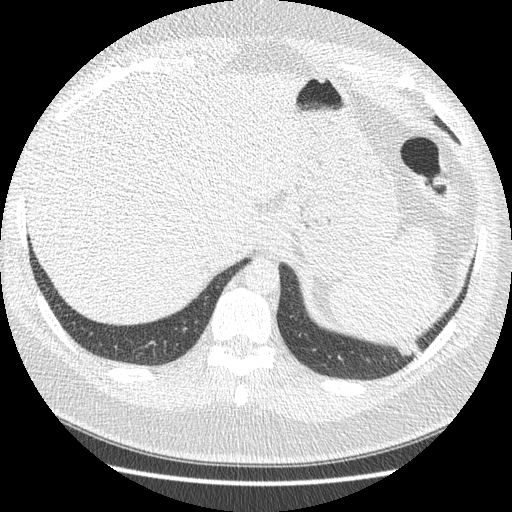
This is axial slice 36 of 421 (slice 1 is the lowest) of a chest CT; the image is 360 mm wide and the slice is 1.25 mm thick. Pulmonary nodule at left=397, top=340, right=423, bottom=359 (box = the union of the readers' outlines on this slice), outlined four times (the source holds four more outlines, not used); longest diameter on this slice 16.5 mm on average over the four outlines (14.9–18.5 mm). The readers' prevailing ratings and who disagreed, for the whole nodule: most readers (three of four) put texture at 5/5 (solid), others 4/5 (one); margin 4/5 by three of four readers; the rest gave 3/5 (one); sphericity 2/5 by two of four readers; the rest gave 3/5 (ovoid) (one), 4/5 (one); calcification absent, all four readers agreeing; internal structure soft tissue from all four readers; most readers (three of four) put subtlety at 5/5, others 4/5 (one); malignancy likelihood split among the readers: 2/5 (one), 3/5 (one), 4/5 (one), 5/5 (one). Scale key (1–5): texture non-solid→solid, margin indistinct→circumscribed, sphericity linear→round, subtlety extremely subtle→obvious, malignancy likelihood highly unlikely→highly suspicious of cancer. Box edges are in pixels from the top-left corner of the image.
Acquired at 120 kVp and reconstructed with the STANDARD kernel.